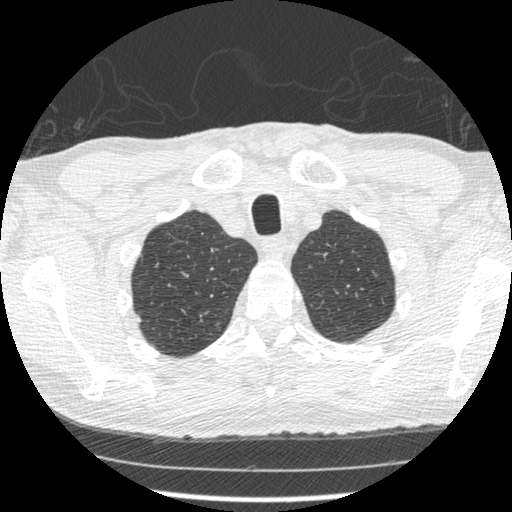
Chest CT, axial plane, 120 kVp, kernel STANDARD. Slice 435/481 from the bottom of the scan; thickness 1.25 mm; image width 340 mm.
Pulmonary nodule outlined by one of the four readers; box left=136, top=315, right=141, bottom=321 (that reader's outline on this slice); longest diameter on this slice 5.2 mm. Ratings by that reader, for the whole nodule: texture 5/5 (solid); margin 2/5; sphericity 3/5 (ovoid); calcification absent; internal structure soft tissue; subtlety 4/5; malignancy likelihood 2/5. Scale key (1–5): texture non-solid→solid, margin indistinct→circumscribed, sphericity linear→round, subtlety extremely subtle→obvious, malignancy likelihood highly unlikely→highly suspicious of cancer. Box edges are in pixels from the top-left corner of the image.